Axial slice 77 of 241 of a chest CT (slice 1 is the lowest), reconstructed with the BONE kernel at 120 kVp; 1.25 mm slice thickness and 312 mm image width.
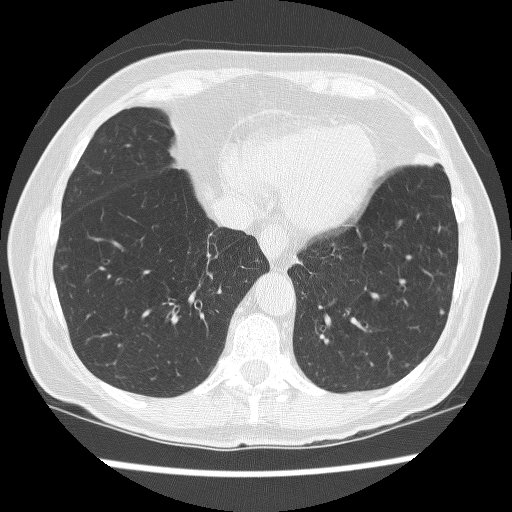
Two pulmonary nodules on this slice, listed from the image's left to its right. (1) Pulmonary nodule outlined by one of the four readers; box left=60, top=264, right=67, bottom=271 (that reader's outline on this slice); longest diameter on this slice 5.6 mm. That reader's ratings, for the whole nodule: texture 1/5 (non-solid); margin 1/5 (indistinct); sphericity 4/5; calcification absent; internal structure soft tissue; subtlety 3/5; malignancy likelihood 4/5. (2) Pulmonary nodule, outlined by two of the four readers. Box on this slice left=439, top=307, right=445, bottom=316, the union of the readers' outlines on this slice; the two outlines give a longest diameter on this slice between 3.6 and 5.8 mm. The readers' ratings, as ranges where they differ, for the whole nodule: texture from 3/5 (part-solid) to 4/5 across the two readers; margin from 2/5 to 5/5 (circumscribed) across the two readers; sphericity 3/5 (ovoid), both readers agreeing; calcification absent, both readers agreeing; internal structure soft tissue, both readers agreeing; subtlety 2–3/5 (the readers disagree); malignancy likelihood 2–3/5 (the readers disagree). Scale key (1–5): texture non-solid→solid, margin indistinct→circumscribed, sphericity linear→round, subtlety extremely subtle→obvious, malignancy likelihood highly unlikely→highly suspicious of cancer. Box edges are in pixels from the top-left corner of the image.